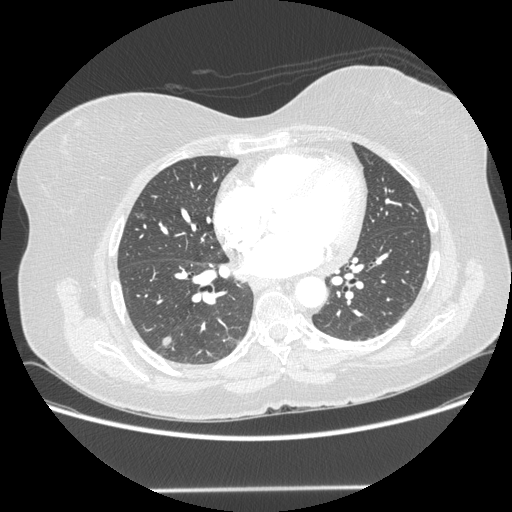
Axial slice 91 of 214 of a chest CT (slice 1 is the lowest), reconstructed with the STANDARD kernel at 120 kVp; 1.25 mm slice thickness and 400 mm image width.
Pulmonary nodule, outlined by all four readers. Box on this slice left=161, top=336, right=173, bottom=348, the union of the readers' outlines on this slice; longest diameter on this slice 9.9 mm on average over the four outlines (8.9–11.1 mm). The readers' prevailing ratings and who disagreed, for the whole nodule: texture 5/5 (solid) from all four readers; most readers (three of four) put margin at 5/5 (circumscribed), others 4/5 (one); sphericity 3/5 (ovoid) by two of four readers; the rest gave 4/5 (one), 5/5 (round) (one); calcification absent from all four readers; internal structure soft tissue, all four readers agreeing; subtlety 4/5 by two of four readers; the rest gave 3/5 (one), 5/5 (one); malignancy likelihood 3/5 by two of four readers; the rest gave 2/5 (one), 4/5 (one). Scale key (1–5): texture non-solid→solid, margin indistinct→circumscribed, sphericity linear→round, subtlety extremely subtle→obvious, malignancy likelihood highly unlikely→highly suspicious of cancer. Box edges are in pixels from the top-left corner of the image.